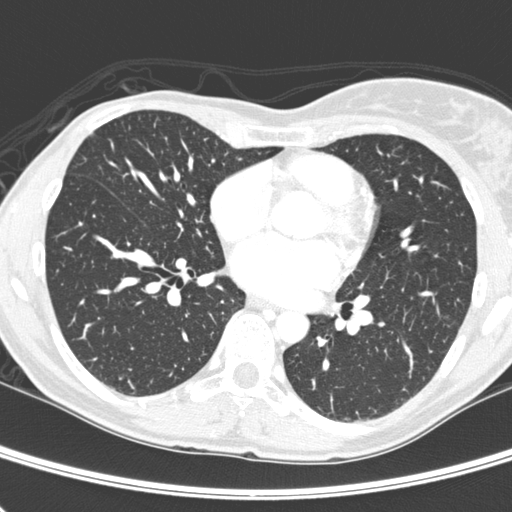
Axial slice 134 of 280 of a chest CT (slice 1 is the lowest), reconstructed with the D kernel at 120 kVp; 1.00 mm slice thickness and 296 mm image width.
Pulmonary nodule outlined by two of the four readers, one of them on this slice; box left=90, top=133, right=95, bottom=138 (the one reader's outline on this slice); longest diameter on this slice 3.7 mm. The readers' ratings, as ranges where they differ, for the whole nodule: texture 5/5 (solid) from both readers; margin from 3/5 to 5/5 (circumscribed) across the two readers; sphericity from 2/5 to 4/5 across the two readers; calcification absent from both readers; internal structure soft tissue from both readers; subtlety 3–5/5 (the readers disagree); malignancy likelihood rated between 2 and 3 out of 5 by the two readers. Scale key (1–5): texture non-solid→solid, margin indistinct→circumscribed, sphericity linear→round, subtlety extremely subtle→obvious, malignancy likelihood highly unlikely→highly suspicious of cancer. Box edges are in pixels from the top-left corner of the image.